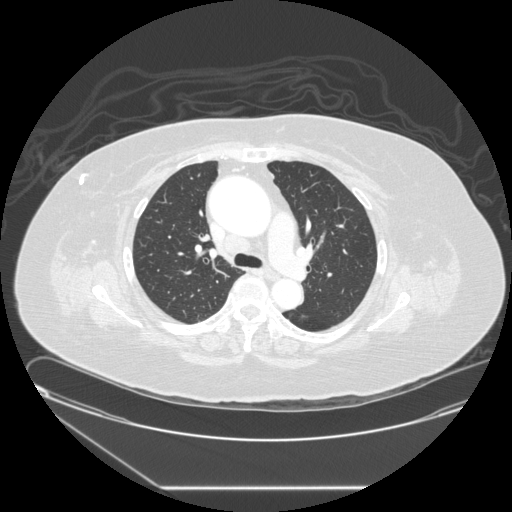
Slice 178/257 of a chest CT, counting up from the lowest; image width 436 mm, slice thickness 1.25 mm. Pulmonary nodule, outlined by all four readers, one of them on this slice. Box on this slice left=300, top=315, right=308, bottom=323, the one reader's outline on this slice; longest diameter on this slice 8.5 mm. The readers' ratings, as ranges where they differ, for the whole nodule: texture from 1/5 (non-solid) to 5/5 (solid) across the four readers; margin from 2/5 to 4/5 across the four readers; sphericity from 3/5 (ovoid) to 5/5 (round) across the four readers; calcification absent from all four readers; internal structure soft tissue, all four readers agreeing; subtlety from 1/5 to 4/5 across the four readers; malignancy likelihood 2–5/5 (the readers disagree). Scale key (1–5): texture non-solid→solid, margin indistinct→circumscribed, sphericity linear→round, subtlety extremely subtle→obvious, malignancy likelihood highly unlikely→highly suspicious of cancer. Box edges are in pixels from the top-left corner of the image.
Tube voltage 120 kVp; convolution kernel STANDARD.